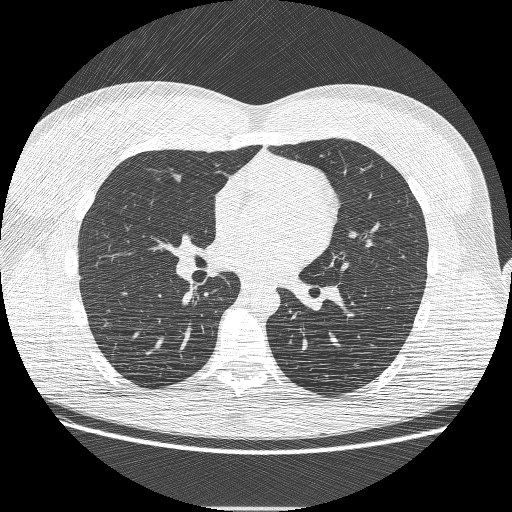
One axial slice (118 of 230, counting up from the lowest) of a chest CT acquired at 120 kVp with the BONE kernel; the image is 375 mm wide and the slice is 1.25 mm thick.
No nodule of 3 mm or larger was outlined by any of the four readers on this slice.